Axial chest CT slice 360 of 445 (counted from the lowest slice); tube voltage 120 kVp, convolution kernel STANDARD; slices 1.25 mm thick, image width 330 mm.
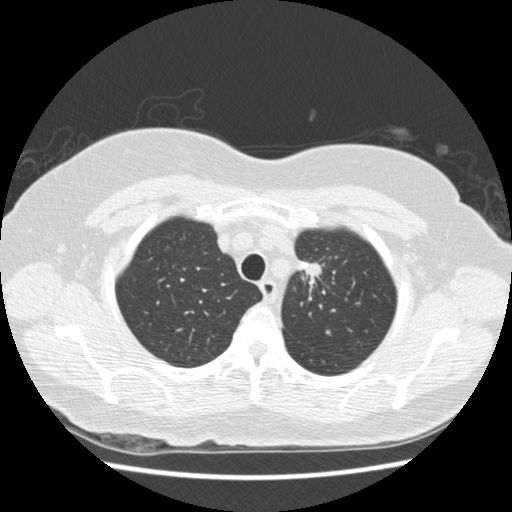
Pulmonary nodule outlined by one of the four readers; box left=300, top=262, right=322, bottom=291 (that reader's outline on this slice); longest diameter on this slice 19.6 mm. Ratings by that reader, for the whole nodule: texture 5/5 (solid); margin 2/5; sphericity 2/5; calcification absent; internal structure soft tissue; subtlety 5/5; malignancy likelihood 4/5. Scale key (1–5): texture non-solid→solid, margin indistinct→circumscribed, sphericity linear→round, subtlety extremely subtle→obvious, malignancy likelihood highly unlikely→highly suspicious of cancer. Box edges are in pixels from the top-left corner of the image.